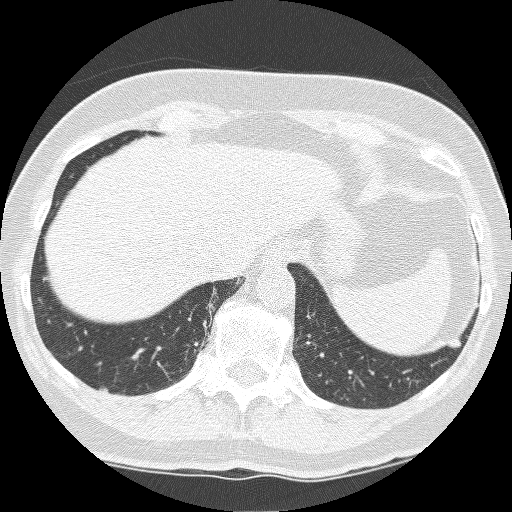
Chest CT, axial plane, 120 kVp, kernel BONE. Slice 52/250 from the bottom of the scan; thickness 1.25 mm; image width 300 mm.
Two pulmonary nodules are outlined on this slice; from the image's left to its right: (1) Pulmonary nodule at left=98, top=385, right=109, bottom=394 (box = the union of the readers' outlines on this slice), outlined by three of the four readers; longest diameter on this slice 5.9–7.2 mm across the three outlines. Ratings across the readers, for the whole nodule: texture from 4/5 to 5/5 (solid) across the three readers; margin from 4/5 to 5/5 (circumscribed) across the three readers; sphericity from 3/5 (ovoid) to 4/5 across the three readers; calcification absent, all three readers agreeing; internal structure soft tissue, all three readers agreeing; subtlety from 4/5 to 5/5 across the three readers; malignancy likelihood 3–4/5 (the readers disagree). (2) Pulmonary nodule, outlined by three of the four readers. Box on this slice left=445, top=339, right=462, bottom=350, the union of the readers' outlines on this slice; longest diameter on this slice 7.2–9.3 mm across the three outlines. Ratings across the readers, for the whole nodule: texture from 4/5 to 5/5 (solid) across the three readers; margin from 3/5 to 4/5 across the three readers; sphericity 3/5 (ovoid), all three readers agreeing; calcification absent from all three readers; internal structure soft tissue from all three readers; subtlety rated between 4 and 5 out of 5 by the three readers; malignancy likelihood 3–4/5 (the readers disagree). Scale key (1–5): texture non-solid→solid, margin indistinct→circumscribed, sphericity linear→round, subtlety extremely subtle→obvious, malignancy likelihood highly unlikely→highly suspicious of cancer. Box edges are in pixels from the top-left corner of the image.